One axial slice (63 of 133, counting up from the lowest) of a chest CT acquired at 120 kVp with the LUNG kernel; the image is 360 mm wide and the slice is 2.50 mm thick.
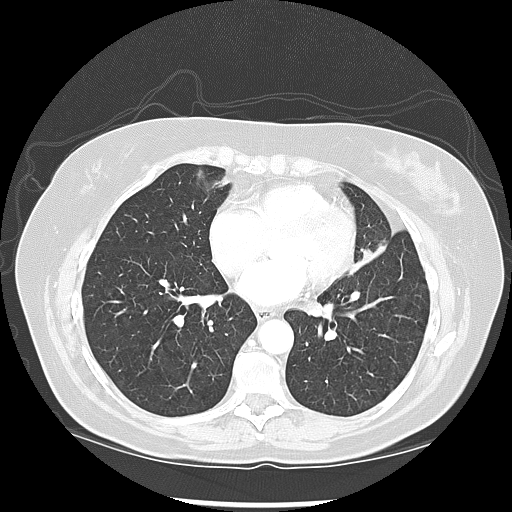
Pulmonary nodule, outlined by three of the four readers, one of them on this slice. Box on this slice left=351, top=246, right=385, bottom=273, the one reader's outline on this slice; longest diameter on this slice 30.5 mm. The readers' prevailing ratings and who disagreed, for the whole nodule: texture 5/5 (solid), all three readers agreeing; most readers (two of three) put margin at 4/5, others 3/5 (one); sphericity 3/5 (ovoid), all three readers agreeing; calcification absent, all three readers agreeing; internal structure soft tissue, all three readers agreeing; subtlety 5/5 from all three readers; malignancy likelihood 5/5 from all three readers. Scale key (1–5): texture non-solid→solid, margin indistinct→circumscribed, sphericity linear→round, subtlety extremely subtle→obvious, malignancy likelihood highly unlikely→highly suspicious of cancer. Box edges are in pixels from the top-left corner of the image.